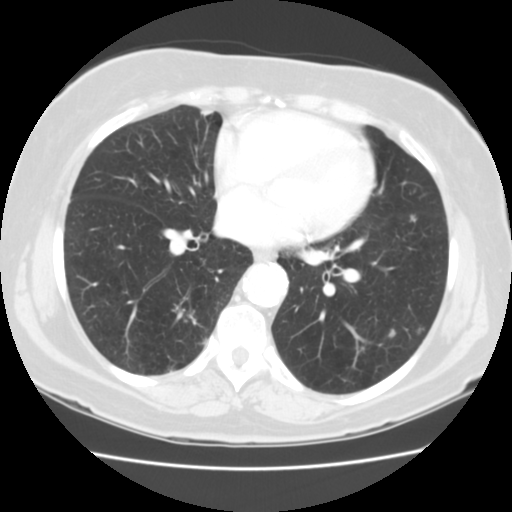
Chest CT, axial plane, 120 kVp, kernel STANDARD. Slice 69/133 from the bottom of the scan; thickness 2.50 mm; image width 320 mm.
Pulmonary nodule outlined by two of the four readers; box left=388, top=329, right=396, bottom=338 (the union of the readers' outlines on this slice); median longest diameter on this slice 6.3 mm (readers' outlines 6.2–6.4 mm). Ratings, median across the readers with their spread, for the whole nodule: texture 4/5, both readers agreeing; margin 3.5/5 at the median of two readers, spread 3/5 to 4/5; sphericity 3/5 (ovoid), both readers agreeing; calcification absent, both readers agreeing; internal structure soft tissue, both readers agreeing; subtlety 1.5/5 at the median of two readers, spread 1–2; malignancy likelihood 3/5, both readers agreeing. Scale key (1–5): texture non-solid→solid, margin indistinct→circumscribed, sphericity linear→round, subtlety extremely subtle→obvious, malignancy likelihood highly unlikely→highly suspicious of cancer. Box edges are in pixels from the top-left corner of the image.